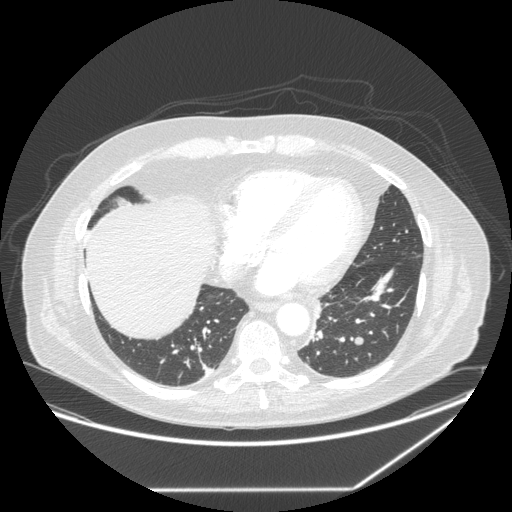
One axial slice (99 of 258, counting up from the lowest) of a chest CT acquired at 120 kVp with the STANDARD kernel; the image is 440 mm wide and the slice is 1.25 mm thick.
Pulmonary nodule, outlined by all four readers. Box on this slice left=350, top=336, right=364, bottom=345, the union of the readers' outlines on this slice; median longest diameter on this slice 8.9 mm (readers' outlines 7.7–12.8 mm). Median ratings and the readers' spread, for the whole nodule: texture 5/5 (solid) from all four readers; median margin 4.5/5 (readers ranged 4/5 to 5/5 (circumscribed)); sphericity 5/5 (round) at the median of four readers, spread 4/5 to 5/5 (round); calcification absent from all four readers; internal structure soft tissue, all four readers agreeing; subtlety 4/5 at the median of four readers, spread 3–4; median malignancy likelihood 3.5/5 (readers ranged 2–4). Scale key (1–5): texture non-solid→solid, margin indistinct→circumscribed, sphericity linear→round, subtlety extremely subtle→obvious, malignancy likelihood highly unlikely→highly suspicious of cancer. Box edges are in pixels from the top-left corner of the image.